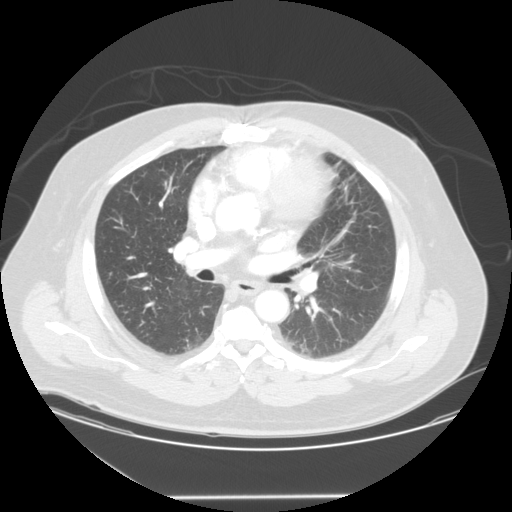
Slice 84/127 of a chest CT, counting up from the lowest; image width 440 mm, slice thickness 2.50 mm. None of the four readers outlined a nodule of 3 mm or more on this slice.
Scan settings: 120 kVp, STANDARD reconstruction kernel.